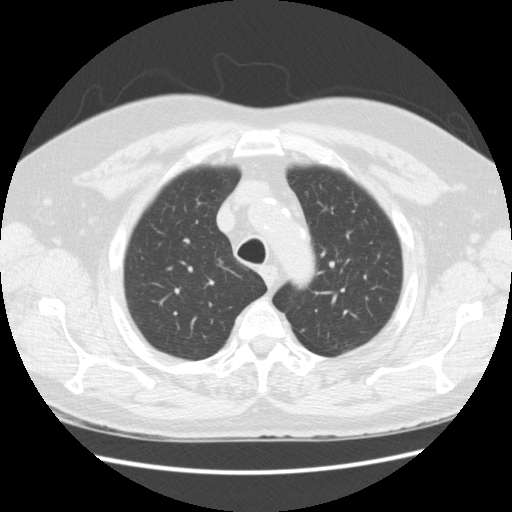
Slice 124/148 of a chest CT, counting up from the lowest; image width 360 mm, slice thickness 2.50 mm. Pulmonary nodule, outlined by one of the four readers. Box on this slice left=217, top=258, right=224, bottom=266, that reader's outline on this slice; longest diameter on this slice 7.0 mm. Ratings by that reader, for the whole nodule: texture 5/5 (solid); margin 5/5 (circumscribed); sphericity 3/5 (ovoid); calcification absent; internal structure soft tissue; subtlety 4/5; malignancy likelihood 2/5. Scale key (1–5): texture non-solid→solid, margin indistinct→circumscribed, sphericity linear→round, subtlety extremely subtle→obvious, malignancy likelihood highly unlikely→highly suspicious of cancer. Box edges are in pixels from the top-left corner of the image.
Tube voltage 120 kVp; convolution kernel STANDARD.